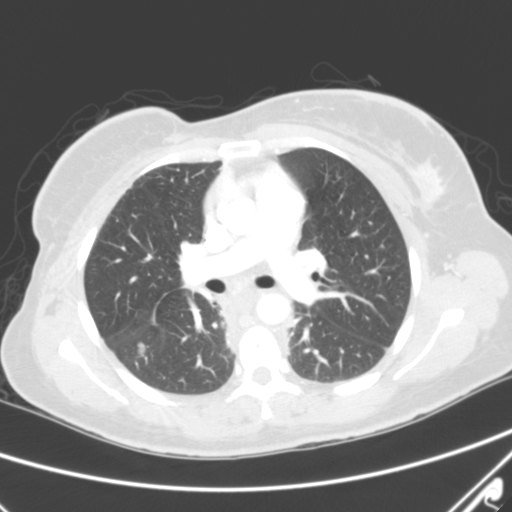
One axial slice (160 of 263, counting up from the lowest) of a chest CT acquired at 120 kVp with the B kernel; the image is 340 mm wide and the slice is 2.00 mm thick.
Pulmonary nodule outlined two times (the source holds three more outlines, not used); box left=137, top=342, right=146, bottom=356 (the union of the readers' outlines on this slice); longest diameter on this slice 9.2 mm on average over the two outlines (8.7–9.7 mm). Ratings, by the readers' most common answer with dissent counted, for the whole nodule: texture split among the readers: 1/5 (non-solid) (one), 3/5 (part-solid) (one); margin split among the readers: 2/5 (one), 3/5 (one); sphericity split among the readers: 3/5 (ovoid) (one), 4/5 (one); calcification absent, both readers agreeing; internal structure soft tissue from both readers; subtlety 3/5 from both readers; malignancy likelihood split among the readers: 2/5 (one), 4/5 (one). Scale key (1–5): texture non-solid→solid, margin indistinct→circumscribed, sphericity linear→round, subtlety extremely subtle→obvious, malignancy likelihood highly unlikely→highly suspicious of cancer. Box edges are in pixels from the top-left corner of the image.